Axial chest CT slice 184 of 417 (counted from the lowest slice); tube voltage 120 kVp, convolution kernel STANDARD; slices 1.25 mm thick, image width 360 mm.
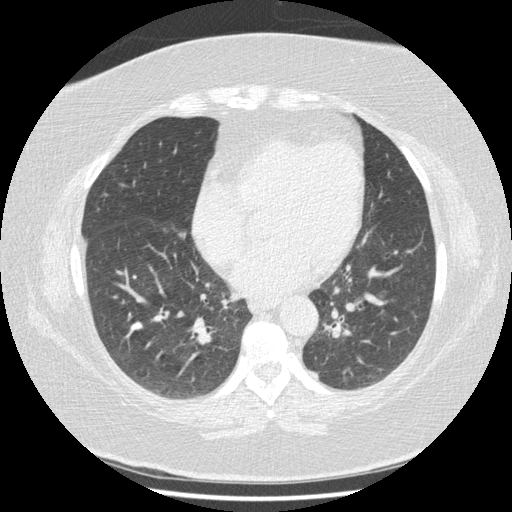
Pulmonary nodule at left=131, top=321, right=142, bottom=331 (box = the union of the readers' outlines on this slice), outlined by all four readers; median longest diameter on this slice 8.2 mm (readers' outlines 7.9–8.2 mm). Median ratings and the readers' spread, for the whole nodule: texture 5/5 (solid), all four readers agreeing; margin 5/5 (circumscribed), all four readers agreeing; sphericity 4/5 at the median of four readers, spread 3/5 (ovoid) to 4/5; calcification: solid calcification (three), absent (one); internal structure soft tissue, all four readers agreeing; subtlety 5/5 from all four readers; malignancy likelihood 1/5 from all four readers. Scale key (1–5): texture non-solid→solid, margin indistinct→circumscribed, sphericity linear→round, subtlety extremely subtle→obvious, malignancy likelihood highly unlikely→highly suspicious of cancer. Box edges are in pixels from the top-left corner of the image.